One axial slice (64 of 99, counting up from the lowest) of a chest CT acquired at 135 kVp with the FC01 kernel; the image is 357 mm wide and the slice is 3.00 mm thick.
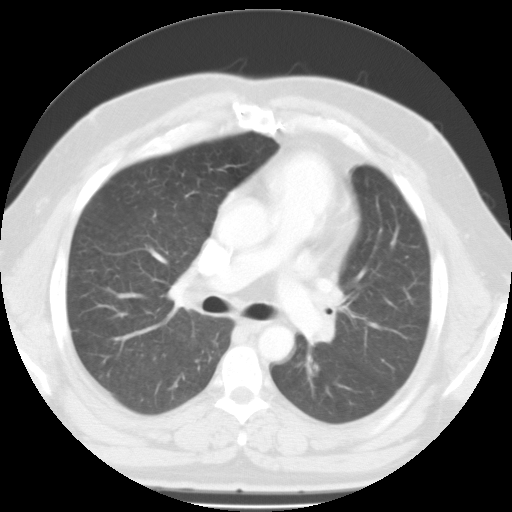
None of the four readers outlined a nodule of 3 mm or more on this slice.